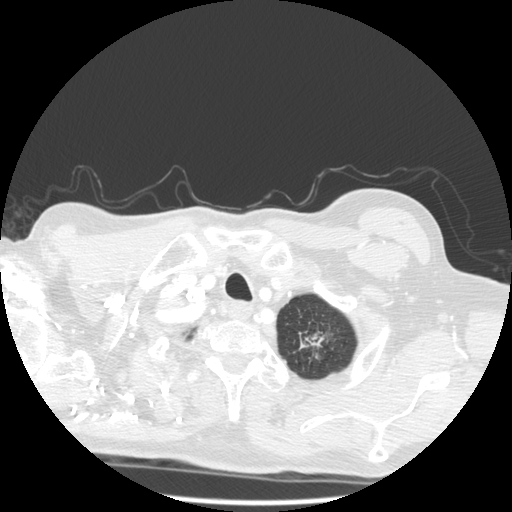
Axial chest CT slice 477 of 501 (counted from the lowest slice); tube voltage 140 kVp, convolution kernel STANDARD; slices 1.25 mm thick, image width 360 mm.
Pulmonary nodule outlined by three of the four readers, two of them on this slice; box left=300, top=331, right=325, bottom=348 (the union of the readers' outlines on this slice); the two outlines give a longest diameter on this slice between 14.7 and 17.6 mm. The readers' ratings, as ranges where they differ, for the whole nodule: texture from 4/5 to 5/5 (solid) across the three readers; margin from 1/5 (indistinct) to 5/5 (circumscribed) across the three readers; sphericity from 2/5 to 5/5 (round) across the three readers; calcification absent, all three readers agreeing; internal structure soft tissue, all three readers agreeing; subtlety 5/5, all three readers agreeing; malignancy likelihood 4–5/5 (the readers disagree). Scale key (1–5): texture non-solid→solid, margin indistinct→circumscribed, sphericity linear→round, subtlety extremely subtle→obvious, malignancy likelihood highly unlikely→highly suspicious of cancer. Box edges are in pixels from the top-left corner of the image.